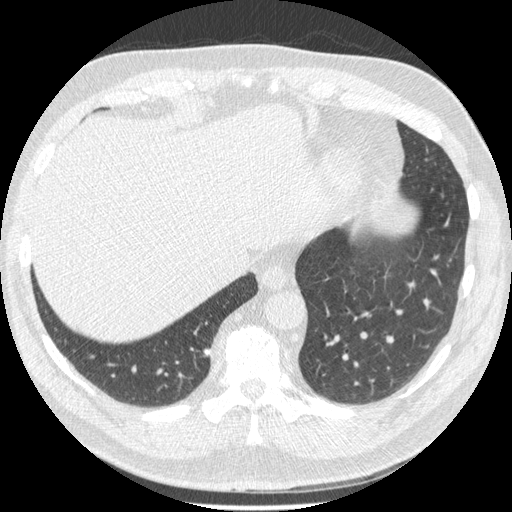
Axial slice 160 of 557 of a chest CT (slice 1 is the lowest), reconstructed with the STANDARD kernel at 120 kVp; 1.25 mm slice thickness and 360 mm image width.
Pulmonary nodule at left=203, top=348, right=211, bottom=358 (box = the union of the readers' outlines on this slice), outlined by all four readers; median longest diameter on this slice 5.2 mm (readers' outlines 4.1–7.3 mm). Ratings, median across the readers with their spread, for the whole nodule: texture 5/5 (solid) from all four readers; median margin 5/5 (circumscribed) (readers ranged 2/5 to 5/5 (circumscribed)); sphericity 4.5/5 at the median of four readers, spread 4/5 to 5/5 (round); calcification: solid calcification (two), absent (one), central calcification (one); internal structure soft tissue, all four readers agreeing; median subtlety 4.5/5 (readers ranged 3–5); malignancy likelihood 1/5 at the median of four readers, spread 1–4. Scale key (1–5): texture non-solid→solid, margin indistinct→circumscribed, sphericity linear→round, subtlety extremely subtle→obvious, malignancy likelihood highly unlikely→highly suspicious of cancer. Box edges are in pixels from the top-left corner of the image.